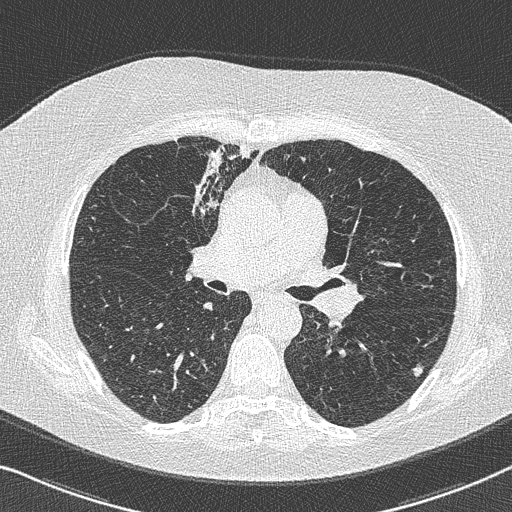
Chest CT, axial plane, 120 kVp, kernel B50f. Slice 448/733 from the bottom of the scan; thickness 0.60 mm; image width 326 mm.
Pulmonary nodule at left=410, top=362, right=424, bottom=378 (box = the union of the readers' outlines on this slice), outlined by all four readers; the four outlines give a longest diameter on this slice between 9.3 and 10.4 mm. The readers' ratings, as ranges where they differ, for the whole nodule: texture 5/5 (solid) from all four readers; margin from 3/5 to 5/5 (circumscribed) across the four readers; sphericity from 3/5 (ovoid) to 5/5 (round) across the four readers; calcification absent, all four readers agreeing; internal structure soft tissue from all four readers; subtlety rated between 4 and 5 out of 5 by the four readers; malignancy likelihood 3–4/5 (the readers disagree). Scale key (1–5): texture non-solid→solid, margin indistinct→circumscribed, sphericity linear→round, subtlety extremely subtle→obvious, malignancy likelihood highly unlikely→highly suspicious of cancer. Box edges are in pixels from the top-left corner of the image.